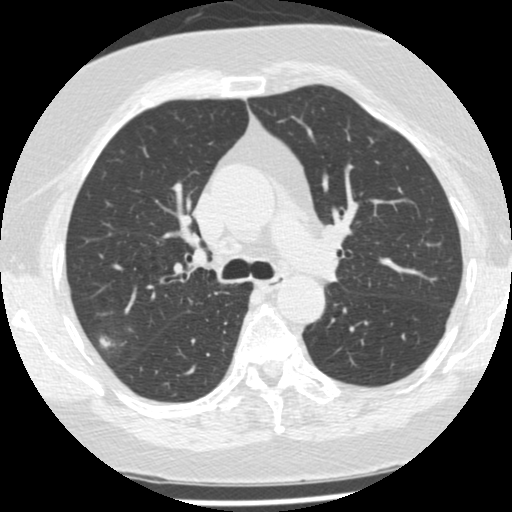
Axial chest CT slice 325 of 487 (counted from the lowest slice); tube voltage 120 kVp, convolution kernel STANDARD; slices 1.25 mm thick, image width 300 mm.
Pulmonary nodule outlined by two of the four readers; box left=90, top=329, right=128, bottom=362 (the union of the readers' outlines on this slice); longest diameter on this slice 15.2 mm on average over the two outlines (6.7–23.7 mm). Ratings, by the readers' most common answer with dissent counted, for the whole nodule: texture 3/5 (part-solid) from both readers; margin split among the readers: 1/5 (indistinct) (one), 2/5 (one); sphericity 4/5 from both readers; calcification absent, both readers agreeing; internal structure soft tissue, both readers agreeing; subtlety 4/5 from both readers; malignancy likelihood split among the readers: 3/5 (one), 4/5 (one). Scale key (1–5): texture non-solid→solid, margin indistinct→circumscribed, sphericity linear→round, subtlety extremely subtle→obvious, malignancy likelihood highly unlikely→highly suspicious of cancer. Box edges are in pixels from the top-left corner of the image.